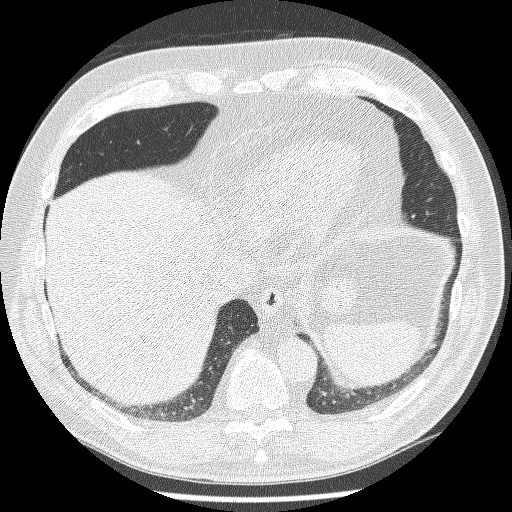
This is axial slice 71 of 244 (slice 1 is the lowest) of a chest CT; the image is 345 mm wide and the slice is 1.25 mm thick. Pulmonary nodule at left=429, top=343, right=436, bottom=349 (box = the union of the readers' outlines on this slice), outlined by three of the four readers; longest diameter on this slice 5.1 mm on average over the three outlines (3.8–6.2 mm). The readers' prevailing ratings and who disagreed, for the whole nodule: texture 4/5 by two of three readers; the rest gave 5/5 (solid) (one); margin split among the readers: 2/5 (one), 4/5 (one), 5/5 (circumscribed) (one); sphericity split among the readers: 3/5 (ovoid) (one), 4/5 (one), 5/5 (round) (one); calcification absent, all three readers agreeing; internal structure soft tissue from all three readers; subtlety split among the readers: 1/5 (one), 2/5 (one), 3/5 (one); malignancy likelihood 3/5 by two of three readers; the rest gave 2/5 (one). Scale key (1–5): texture non-solid→solid, margin indistinct→circumscribed, sphericity linear→round, subtlety extremely subtle→obvious, malignancy likelihood highly unlikely→highly suspicious of cancer. Box edges are in pixels from the top-left corner of the image.
Scan settings: 120 kVp, BONE reconstruction kernel.